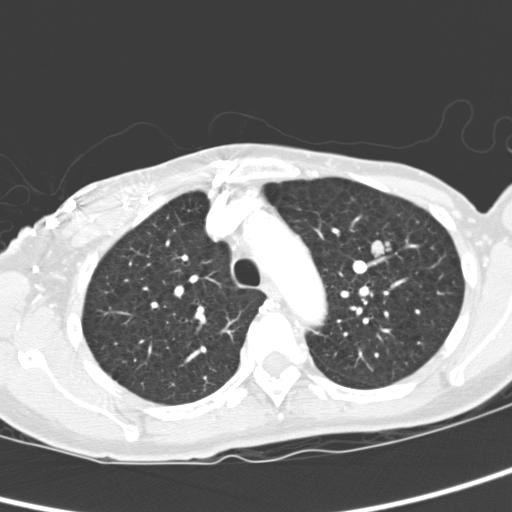
This is axial slice 241 of 321 (slice 1 is the lowest) of a chest CT; the image is 285 mm wide and the slice is 2.00 mm thick. Pulmonary nodule outlined by all four readers; box left=370, top=239, right=393, bottom=258 (the union of the readers' outlines on this slice); median longest diameter on this slice 12.0 mm (readers' outlines 10.7–13.6 mm). Ratings, median across the readers with their spread, for the whole nodule: texture 5/5 (solid), all four readers agreeing; margin 5/5 (circumscribed) from all four readers; sphericity 4.5/5 at the median of four readers, spread 4/5 to 5/5 (round); calcification absent, all four readers agreeing; internal structure soft tissue, all four readers agreeing; subtlety 5/5 from all four readers; median malignancy likelihood 4/5 (readers ranged 2–5). Scale key (1–5): texture non-solid→solid, margin indistinct→circumscribed, sphericity linear→round, subtlety extremely subtle→obvious, malignancy likelihood highly unlikely→highly suspicious of cancer. Box edges are in pixels from the top-left corner of the image.
Scan settings: 120 kVp, D reconstruction kernel.